Chest CT, axial plane, 120 kVp, kernel D. Slice 220/280 from the bottom of the scan; thickness 2.00 mm; image width 314 mm.
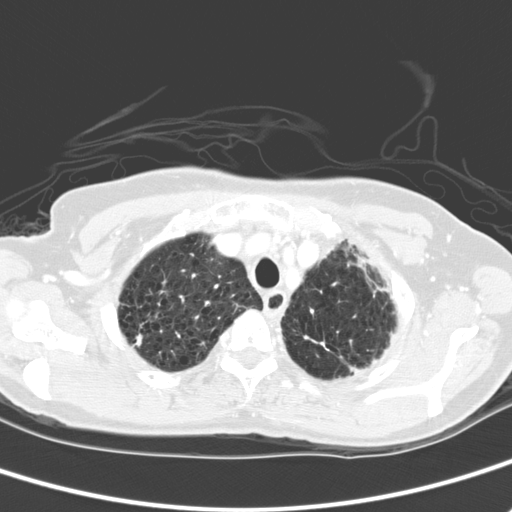
Pulmonary nodule, outlined by all four readers. Box on this slice left=134, top=333, right=144, bottom=349, the union of the readers' outlines on this slice; longest diameter on this slice 8.0 mm on average over the four outlines (6.1–9.3 mm). The readers' prevailing ratings and who disagreed, for the whole nodule: texture 5/5 (solid) by two of four readers; the rest gave 3/5 (part-solid) (one), 4/5 (one); margin 1/5 (indistinct) by two of four readers; the rest gave 4/5 (one), 5/5 (circumscribed) (one); sphericity 2/5 by two of four readers; the rest gave 3/5 (ovoid) (one), 4/5 (one); calcification absent, all four readers agreeing; internal structure soft tissue from all four readers; subtlety 5/5 by two of four readers; the rest gave 2/5 (one), 4/5 (one); malignancy likelihood 4/5 by two of four readers; the rest gave 3/5 (one), 5/5 (one). Scale key (1–5): texture non-solid→solid, margin indistinct→circumscribed, sphericity linear→round, subtlety extremely subtle→obvious, malignancy likelihood highly unlikely→highly suspicious of cancer. Box edges are in pixels from the top-left corner of the image.